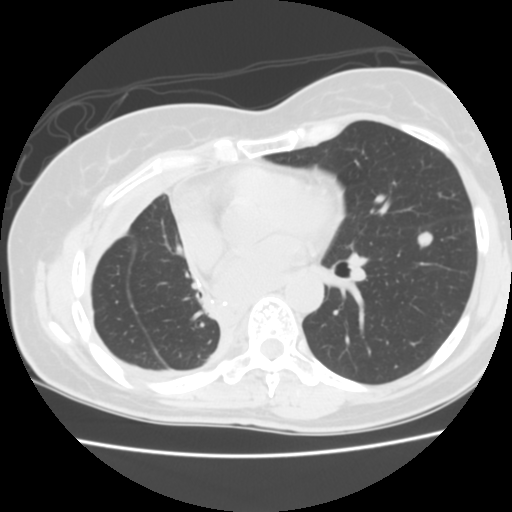
One axial slice (81 of 141, counting up from the lowest) of a chest CT acquired at 120 kVp with the STANDARD kernel; the image is 300 mm wide and the slice is 2.50 mm thick.
Pulmonary nodule, outlined by all four readers. Box on this slice left=417, top=230, right=434, bottom=249, the union of the readers' outlines on this slice; longest diameter on this slice 11.0 mm on average over the four outlines (10.0–12.1 mm). The readers' prevailing ratings and who disagreed, for the whole nodule: texture 5/5 (solid), all four readers agreeing; margin 4/5 by two of four readers; the rest gave 3/5 (one), 5/5 (circumscribed) (one); sphericity split among the readers: 4/5 (two), 5/5 (round) (two); calcification absent from all four readers; internal structure soft tissue, all four readers agreeing; subtlety 5/5 by three of four readers; the rest gave 4/5 (one); malignancy likelihood 3/5 by two of four readers; the rest gave 4/5 (one), 5/5 (one). Scale key (1–5): texture non-solid→solid, margin indistinct→circumscribed, sphericity linear→round, subtlety extremely subtle→obvious, malignancy likelihood highly unlikely→highly suspicious of cancer. Box edges are in pixels from the top-left corner of the image.